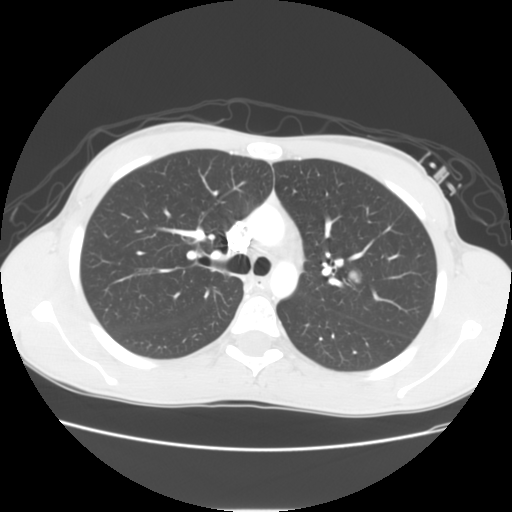
One axial slice (77 of 114, counting up from the lowest) of a chest CT acquired at 120 kVp with the STANDARD kernel; the image is 340 mm wide and the slice is 2.50 mm thick.
Pulmonary nodule at left=347, top=269, right=362, bottom=283 (box = the union of the readers' outlines on this slice), outlined by all four readers; median longest diameter on this slice 10.4 mm (readers' outlines 9.6–12.4 mm). Median ratings and the readers' spread, for the whole nodule: median texture 5/5 (solid) (readers ranged 4/5 to 5/5 (solid)); median margin 4.5/5 (readers ranged 4/5 to 5/5 (circumscribed)); sphericity 4/5 at the median of four readers, spread 3/5 (ovoid) to 5/5 (round); calcification absent, all four readers agreeing; internal structure soft tissue from all four readers; median subtlety 5/5 (readers ranged 3–5); malignancy likelihood 3.5/5 at the median of four readers, spread 2–5. Scale key (1–5): texture non-solid→solid, margin indistinct→circumscribed, sphericity linear→round, subtlety extremely subtle→obvious, malignancy likelihood highly unlikely→highly suspicious of cancer. Box edges are in pixels from the top-left corner of the image.